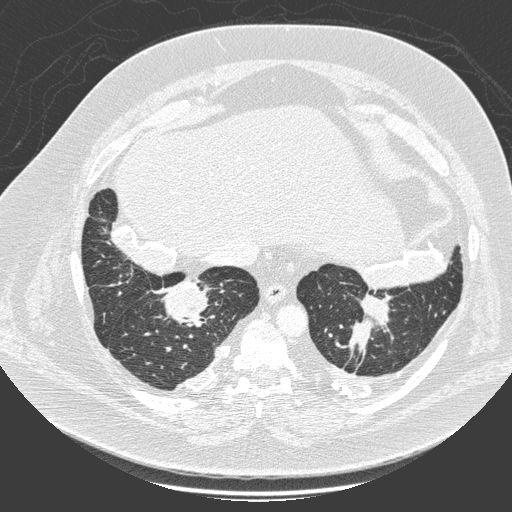
Slice 63/280 of a chest CT, counting up from the lowest; image width 410 mm, slice thickness 1.00 mm. Pulmonary nodule outlined by one of the four readers; box left=162, top=283, right=207, bottom=326 (that reader's outline on this slice); longest diameter on this slice 39.9 mm. That reader's ratings, for the whole nodule: texture 5/5 (solid); margin 4/5; sphericity 5/5 (round); calcification non-central calcification; internal structure soft tissue; subtlety 5/5; malignancy likelihood 5/5. Scale key (1–5): texture non-solid→solid, margin indistinct→circumscribed, sphericity linear→round, subtlety extremely subtle→obvious, malignancy likelihood highly unlikely→highly suspicious of cancer. Box edges are in pixels from the top-left corner of the image.
Scan settings: 140 kVp, D reconstruction kernel.